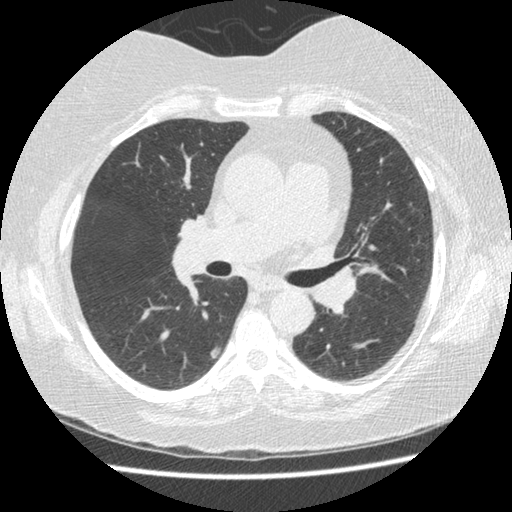
Chest CT, axial plane, 120 kVp, kernel STANDARD. Slice 293/474 from the bottom of the scan; thickness 1.25 mm; image width 330 mm.
Pulmonary nodule at left=209, top=346, right=222, bottom=359 (box = the union of the readers' outlines on this slice), outlined by three of the four readers; median longest diameter on this slice 8.4 mm (readers' outlines 8.1–9.3 mm). Ratings, median across the readers with their spread, for the whole nodule: texture 3/5 (part-solid) at the median of three readers, spread 2/5 to 5/5 (solid); median margin 3/5 (readers ranged 2/5 to 5/5 (circumscribed)); sphericity 3/5 (ovoid), all three readers agreeing; calcification absent from all three readers; internal structure soft tissue from all three readers; subtlety 4/5 at the median of three readers, spread 3–5; median malignancy likelihood 3/5 (readers ranged 2–3). Scale key (1–5): texture non-solid→solid, margin indistinct→circumscribed, sphericity linear→round, subtlety extremely subtle→obvious, malignancy likelihood highly unlikely→highly suspicious of cancer. Box edges are in pixels from the top-left corner of the image.